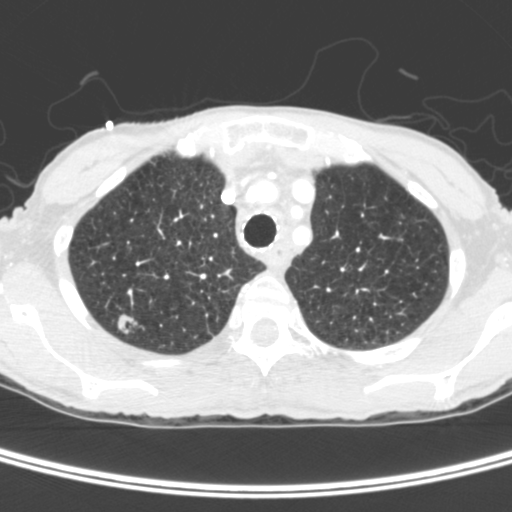
One axial slice (316 of 400, counting up from the lowest) of a chest CT acquired at 120 kVp with the C kernel; the image is 270 mm wide and the slice is 1.50 mm thick.
Pulmonary nodule outlined by three of the four readers; box left=117, top=314, right=137, bottom=335 (the union of the readers' outlines on this slice); longest diameter on this slice 10.9–12.0 mm across the three outlines. The readers' ratings, as ranges where they differ, for the whole nodule: texture from 3/5 (part-solid) to 5/5 (solid) across the three readers; margin 4/5, all three readers agreeing; sphericity from 4/5 to 5/5 (round) across the three readers; calcification absent from all three readers; internal structure: soft tissue (two), air (one); subtlety 5/5 from all three readers; malignancy likelihood from 4/5 to 5/5 across the three readers. Scale key (1–5): texture non-solid→solid, margin indistinct→circumscribed, sphericity linear→round, subtlety extremely subtle→obvious, malignancy likelihood highly unlikely→highly suspicious of cancer. Box edges are in pixels from the top-left corner of the image.